Axial chest CT slice 81 of 264 (counted from the lowest slice); tube voltage 120 kVp, convolution kernel BONE; slices 1.25 mm thick, image width 360 mm.
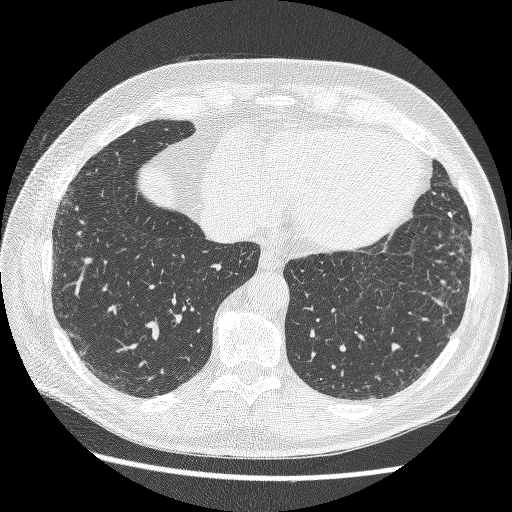
Pulmonary nodule at left=447, top=212, right=453, bottom=218 (box = the union of the readers' outlines on this slice), outlined by all four readers; longest diameter on this slice 5.0 mm on average over the four outlines (4.7–5.5 mm). Ratings, by the readers' most common answer with dissent counted, for the whole nodule: texture 5/5 (solid), all four readers agreeing; margin 5/5 (circumscribed) from all four readers; sphericity 3/5 (ovoid) by two of four readers; the rest gave 4/5 (one), 5/5 (round) (one); calcification solid calcification from all four readers; internal structure soft tissue from all four readers; subtlety 4/5 by two of four readers; the rest gave 1/5 (one), 3/5 (one); malignancy likelihood 1/5 from all four readers. Scale key (1–5): texture non-solid→solid, margin indistinct→circumscribed, sphericity linear→round, subtlety extremely subtle→obvious, malignancy likelihood highly unlikely→highly suspicious of cancer. Box edges are in pixels from the top-left corner of the image.